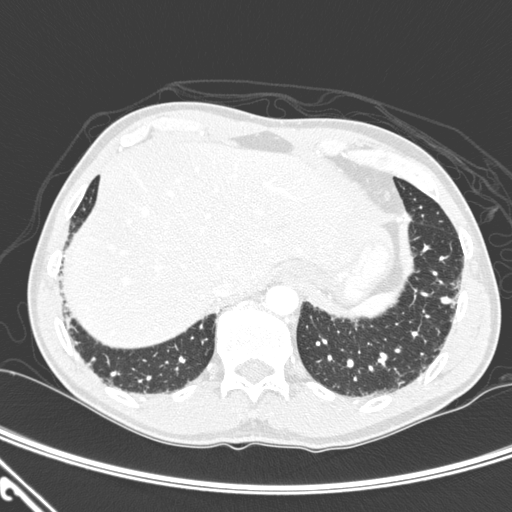
Axial slice 47 of 276 of a chest CT (slice 1 is the lowest), reconstructed with the D kernel at 120 kVp; 1.00 mm slice thickness and 327 mm image width.
Pulmonary nodule at left=440, top=296, right=452, bottom=304 (box = the union of the readers' outlines on this slice), outlined by two of the four readers; median longest diameter on this slice 8.0 mm (readers' outlines 7.7–8.3 mm). Median ratings and the readers' spread, for the whole nodule: texture 5/5 (solid), both readers agreeing; median margin 2.5/5 (readers ranged 2/5 to 3/5); sphericity 3/5 (ovoid) at the median of two readers, spread 2/5 to 4/5; calcification absent from both readers; internal structure soft tissue, both readers agreeing; median subtlety 4/5 (readers ranged 3–5); malignancy likelihood 3/5, both readers agreeing. Scale key (1–5): texture non-solid→solid, margin indistinct→circumscribed, sphericity linear→round, subtlety extremely subtle→obvious, malignancy likelihood highly unlikely→highly suspicious of cancer. Box edges are in pixels from the top-left corner of the image.